Chest CT, axial plane, 120 kVp, kernel STANDARD. Slice 415/583 from the bottom of the scan; thickness 1.25 mm; image width 360 mm.
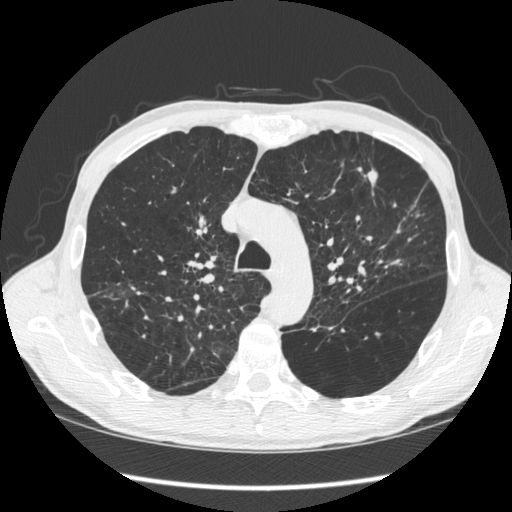
Pulmonary nodule, outlined by all four readers. Box on this slice left=363, top=168, right=378, bottom=188, the union of the readers' outlines on this slice; longest diameter on this slice 12.4 mm on average over the four outlines (9.2–14.1 mm). The readers' prevailing ratings and who disagreed, for the whole nodule: texture 5/5 (solid), all four readers agreeing; margin 5/5 (circumscribed) by two of four readers; the rest gave 3/5 (one), 4/5 (one); sphericity 2/5 by two of four readers; the rest gave 4/5 (one), 5/5 (round) (one); calcification absent, all four readers agreeing; internal structure soft tissue, all four readers agreeing; subtlety 5/5 by two of four readers; the rest gave 3/5 (one), 4/5 (one); malignancy likelihood 5/5 by two of four readers; the rest gave 2/5 (one), 4/5 (one). Scale key (1–5): texture non-solid→solid, margin indistinct→circumscribed, sphericity linear→round, subtlety extremely subtle→obvious, malignancy likelihood highly unlikely→highly suspicious of cancer. Box edges are in pixels from the top-left corner of the image.